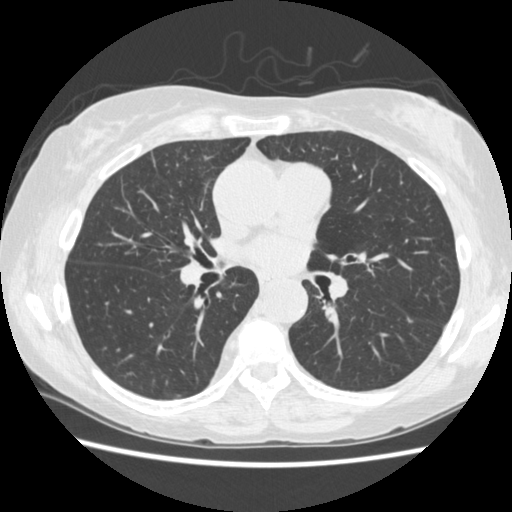
One axial slice (252 of 477, counting up from the lowest) of a chest CT acquired at 120 kVp with the STANDARD kernel; the image is 340 mm wide and the slice is 1.25 mm thick.
Pulmonary nodule outlined by two of the four readers; box left=407, top=316, right=413, bottom=324 (the union of the readers' outlines on this slice); the two outlines give a longest diameter on this slice between 4.2 and 6.1 mm. Ratings across the readers, for the whole nodule: texture 5/5 (solid) from both readers; margin from 3/5 to 5/5 (circumscribed) across the two readers; sphericity from 2/5 to 3/5 (ovoid) across the two readers; calcification absent, both readers agreeing; internal structure soft tissue from both readers; subtlety from 1/5 to 3/5 across the two readers; malignancy likelihood 2/5 from both readers. Scale key (1–5): texture non-solid→solid, margin indistinct→circumscribed, sphericity linear→round, subtlety extremely subtle→obvious, malignancy likelihood highly unlikely→highly suspicious of cancer. Box edges are in pixels from the top-left corner of the image.